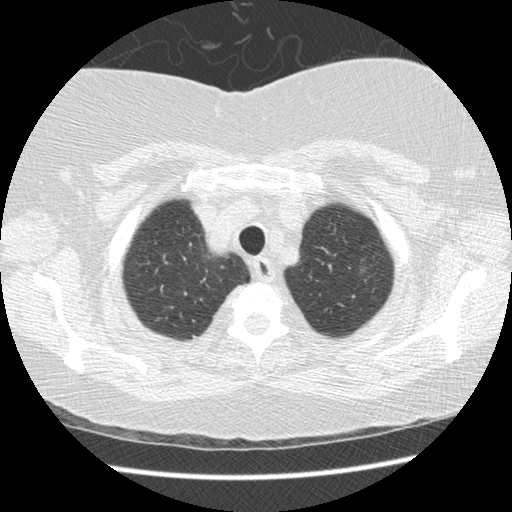
This is axial slice 421 of 474 (slice 1 is the lowest) of a chest CT; the image is 330 mm wide and the slice is 1.25 mm thick. Pulmonary nodule, outlined by three of the four readers, one of them on this slice. Box on this slice left=359, top=266, right=366, bottom=274, the one reader's outline on this slice; longest diameter on this slice 6.4 mm. Ratings, median across the readers with their spread, for the whole nodule: median texture 3/5 (part-solid) (readers ranged 1/5 (non-solid) to 5/5 (solid)); median margin 3/5 (readers ranged 2/5 to 4/5); sphericity 4/5 at the median of three readers, spread 4/5 to 5/5 (round); calcification absent from all three readers; internal structure soft tissue, all three readers agreeing; subtlety 5/5 at the median of three readers, spread 4–5; malignancy likelihood 4/5 from all three readers. Scale key (1–5): texture non-solid→solid, margin indistinct→circumscribed, sphericity linear→round, subtlety extremely subtle→obvious, malignancy likelihood highly unlikely→highly suspicious of cancer. Box edges are in pixels from the top-left corner of the image.
Tube voltage 120 kVp; convolution kernel STANDARD.